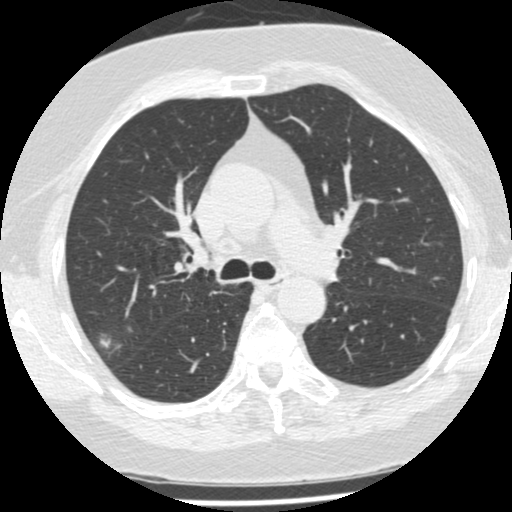
Axial slice 323 of 487 of a chest CT (slice 1 is the lowest), reconstructed with the STANDARD kernel at 120 kVp; 1.25 mm slice thickness and 300 mm image width.
Pulmonary nodule, outlined by two of the four readers. Box on this slice left=94, top=329, right=119, bottom=353, the union of the readers' outlines on this slice; median longest diameter on this slice 11.3 mm (readers' outlines 5.4–17.1 mm). Median ratings and the readers' spread, for the whole nodule: texture 3/5 (part-solid) from both readers; median margin 1.5/5 (readers ranged 1/5 (indistinct) to 2/5); sphericity 4/5 from both readers; calcification absent, both readers agreeing; internal structure soft tissue from both readers; subtlety 4/5 from both readers; malignancy likelihood 3.5/5 at the median of two readers, spread 3–4. Scale key (1–5): texture non-solid→solid, margin indistinct→circumscribed, sphericity linear→round, subtlety extremely subtle→obvious, malignancy likelihood highly unlikely→highly suspicious of cancer. Box edges are in pixels from the top-left corner of the image.